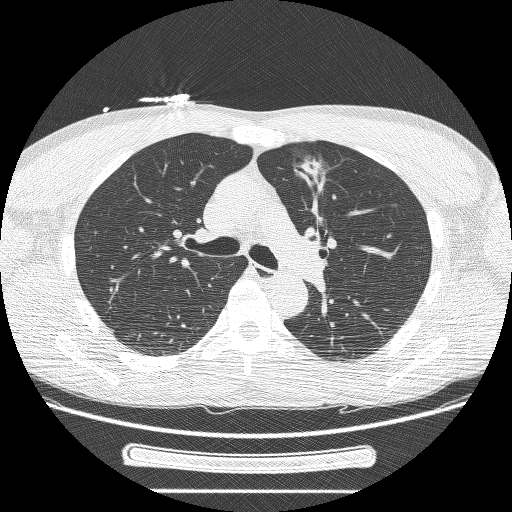
One axial slice (157 of 244, counting up from the lowest) of a chest CT acquired at 120 kVp with the BONE kernel; the image is 373 mm wide and the slice is 1.25 mm thick.
Pulmonary nodule, outlined by three of the four readers. Box on this slice left=293, top=152, right=328, bottom=193, the union of the readers' outlines on this slice; longest diameter on this slice 26.0 mm on average over the three outlines (23.7–29.7 mm). Ratings, by the readers' most common answer with dissent counted, for the whole nodule: most readers (two of three) put texture at 5/5 (solid), others 3/5 (part-solid) (one); margin split among the readers: 1/5 (indistinct) (one), 2/5 (one), 3/5 (one); sphericity split among the readers: 2/5 (one), 3/5 (ovoid) (one), 4/5 (one); calcification absent, all three readers agreeing; internal structure soft tissue from all three readers; subtlety 5/5, all three readers agreeing; malignancy likelihood 5/5 by two of three readers; the rest gave 3/5 (one). Scale key (1–5): texture non-solid→solid, margin indistinct→circumscribed, sphericity linear→round, subtlety extremely subtle→obvious, malignancy likelihood highly unlikely→highly suspicious of cancer. Box edges are in pixels from the top-left corner of the image.